Chest CT, axial plane, 120 kVp, kernel STANDARD. Slice 366/481 from the bottom of the scan; thickness 1.25 mm; image width 360 mm.
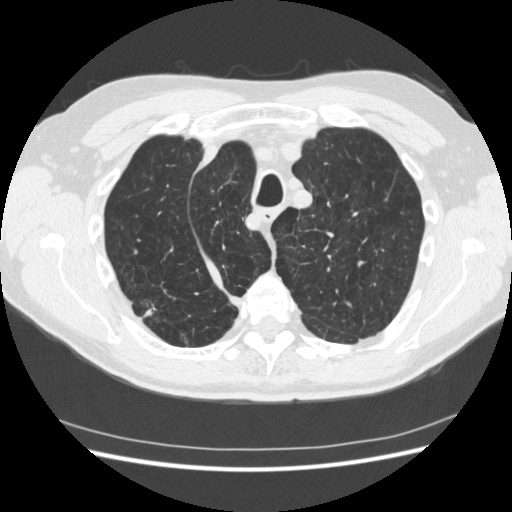
Pulmonary nodule outlined by all four readers; box left=140, top=299, right=158, bottom=318 (the union of the readers' outlines on this slice); longest diameter on this slice 9.5 mm on average over the four outlines (5.1–14.5 mm). Ratings, by the readers' most common answer with dissent counted, for the whole nodule: most readers (three of four) put texture at 5/5 (solid), others 4/5 (one); margin split among the readers: 1/5 (indistinct) (one), 2/5 (one), 3/5 (one), 4/5 (one); sphericity split among the readers: 2/5 (one), 3/5 (ovoid) (one), 4/5 (one), 5/5 (round) (one); calcification absent from all four readers; internal structure soft tissue from all four readers; subtlety 5/5, all four readers agreeing; most readers (three of four) put malignancy likelihood at 5/5, others 4/5 (one). Scale key (1–5): texture non-solid→solid, margin indistinct→circumscribed, sphericity linear→round, subtlety extremely subtle→obvious, malignancy likelihood highly unlikely→highly suspicious of cancer. Box edges are in pixels from the top-left corner of the image.